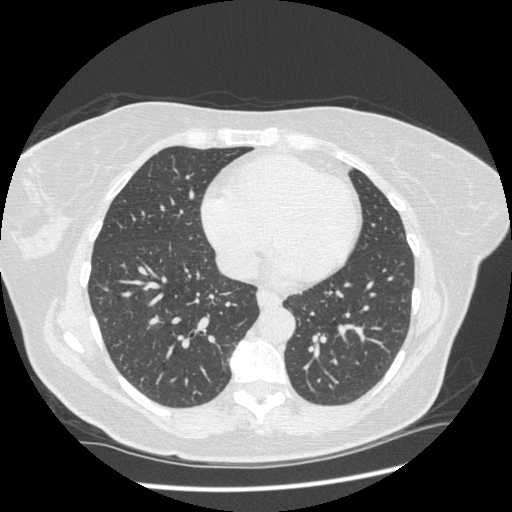
One axial slice (156 of 436, counting up from the lowest) of a chest CT acquired at 120 kVp with the STANDARD kernel; the image is 360 mm wide and the slice is 1.25 mm thick.
The readers outlined no nodule of 3 mm or more on this slice.